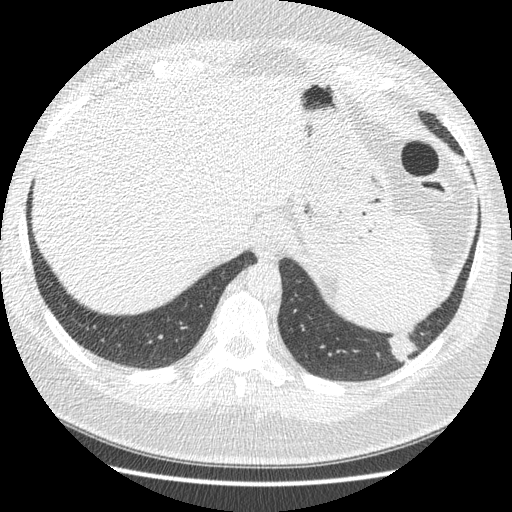
Axial chest CT slice 47 of 421 (counted from the lowest slice); 1.25 mm thick, image width 360 mm. Pulmonary nodule outlined four times (the source holds four more outlines, not used); box left=387, top=325, right=417, bottom=364 (the union of the readers' outlines on this slice); longest diameter on this slice 24.6 mm on average over the four outlines (22.9–25.9 mm). Ratings, by the readers' most common answer with dissent counted, for the whole nodule: most readers (three of four) put texture at 5/5 (solid), others 4/5 (one); most readers (three of four) put margin at 4/5, others 3/5 (one); sphericity 2/5 by two of four readers; the rest gave 3/5 (ovoid) (one), 4/5 (one); calcification absent from all four readers; internal structure soft tissue from all four readers; subtlety 5/5 by three of four readers; the rest gave 4/5 (one); malignancy likelihood split among the readers: 2/5 (one), 3/5 (one), 4/5 (one), 5/5 (one). Scale key (1–5): texture non-solid→solid, margin indistinct→circumscribed, sphericity linear→round, subtlety extremely subtle→obvious, malignancy likelihood highly unlikely→highly suspicious of cancer. Box edges are in pixels from the top-left corner of the image.
Acquired at 120 kVp and reconstructed with the STANDARD kernel.